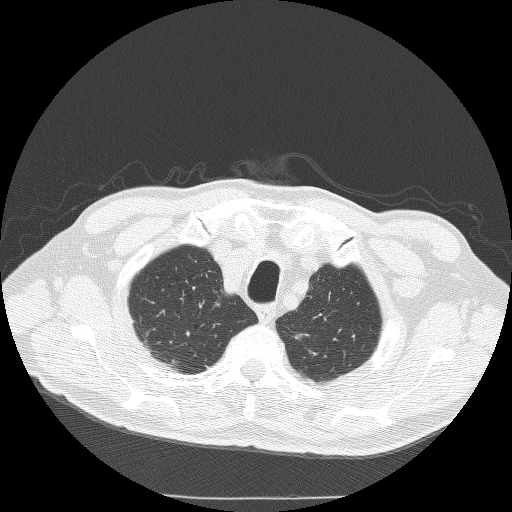
Chest CT, axial plane, 120 kVp, kernel BONE. Slice 212/240 from the bottom of the scan; thickness 1.25 mm; image width 360 mm.
Pulmonary nodule, outlined by two of the four readers. Box on this slice left=295, top=333, right=302, bottom=340, the union of the readers' outlines on this slice; median longest diameter on this slice 5.2 mm (readers' outlines 5.1–5.4 mm). Ratings, median across the readers with their spread, for the whole nodule: median texture 4.5/5 (readers ranged 4/5 to 5/5 (solid)); median margin 3/5 (readers ranged 2/5 to 4/5); sphericity 3/5 (ovoid), both readers agreeing; calcification absent from both readers; internal structure soft tissue, both readers agreeing; subtlety 3/5 at the median of two readers, spread 2–4; malignancy likelihood 3.5/5 at the median of two readers, spread 3–4. Scale key (1–5): texture non-solid→solid, margin indistinct→circumscribed, sphericity linear→round, subtlety extremely subtle→obvious, malignancy likelihood highly unlikely→highly suspicious of cancer. Box edges are in pixels from the top-left corner of the image.